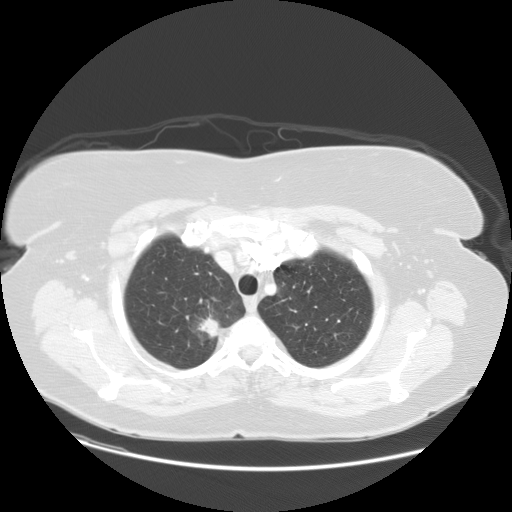
This is axial slice 110 of 133 (slice 1 is the lowest) of a chest CT; the image is 400 mm wide and the slice is 2.50 mm thick. Pulmonary nodule, outlined by all four readers. Box on this slice left=195, top=315, right=219, bottom=337, the union of the readers' outlines on this slice; longest diameter on this slice 15.0–21.9 mm across the four outlines. Ratings across the readers, for the whole nodule: texture from 3/5 (part-solid) to 5/5 (solid) across the four readers; margin from 1/5 (indistinct) to 3/5 across the four readers; sphericity from 2/5 to 4/5 across the four readers; calcification absent from all four readers; internal structure soft tissue, all four readers agreeing; subtlety 5/5, all four readers agreeing; malignancy likelihood 3–5/5 (the readers disagree). Scale key (1–5): texture non-solid→solid, margin indistinct→circumscribed, sphericity linear→round, subtlety extremely subtle→obvious, malignancy likelihood highly unlikely→highly suspicious of cancer. Box edges are in pixels from the top-left corner of the image.
Acquired at 120 kVp and reconstructed with the STANDARD kernel.